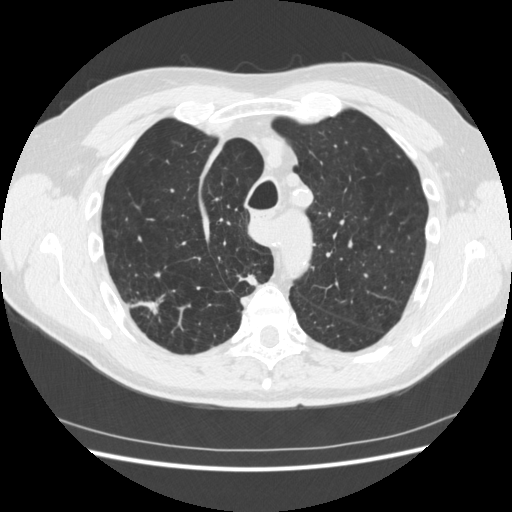
Axial slice 345 of 481 of a chest CT (slice 1 is the lowest), reconstructed with the STANDARD kernel at 120 kVp; 1.25 mm slice thickness and 360 mm image width.
Two pulmonary nodules on this slice, listed from the image's left to its right. (1) Pulmonary nodule, outlined by all four readers. Box on this slice left=131, top=293, right=166, bottom=316, the union of the readers' outlines on this slice; median longest diameter on this slice 22.7 mm (readers' outlines 8.2–26.0 mm). Ratings, median across the readers with their spread, for the whole nodule: texture 5/5 (solid) at the median of four readers, spread 4/5 to 5/5 (solid); margin 2.5/5 at the median of four readers, spread 1/5 (indistinct) to 4/5; median sphericity 3.5/5 (readers ranged 2/5 to 5/5 (round)); calcification absent, all four readers agreeing; internal structure soft tissue from all four readers; subtlety 5/5, all four readers agreeing; malignancy likelihood 5/5 at the median of four readers, spread 4–5. (2) Pulmonary nodule outlined by three of the four readers; box left=238, top=274, right=258, bottom=286 (the union of the readers' outlines on this slice); longest diameter on this slice 10.7 mm on average over the three outlines (8.0–14.7 mm). Ratings, by the readers' most common answer with dissent counted, for the whole nodule: texture 5/5 (solid), all three readers agreeing; most readers (two of three) put margin at 4/5, others 1/5 (indistinct) (one); sphericity 3/5 (ovoid) by two of three readers; the rest gave 2/5 (one); calcification absent from all three readers; internal structure soft tissue from all three readers; most readers (two of three) put subtlety at 5/5, others 4/5 (one); most readers (two of three) put malignancy likelihood at 5/5, others 3/5 (one). Scale key (1–5): texture non-solid→solid, margin indistinct→circumscribed, sphericity linear→round, subtlety extremely subtle→obvious, malignancy likelihood highly unlikely→highly suspicious of cancer. Box edges are in pixels from the top-left corner of the image.